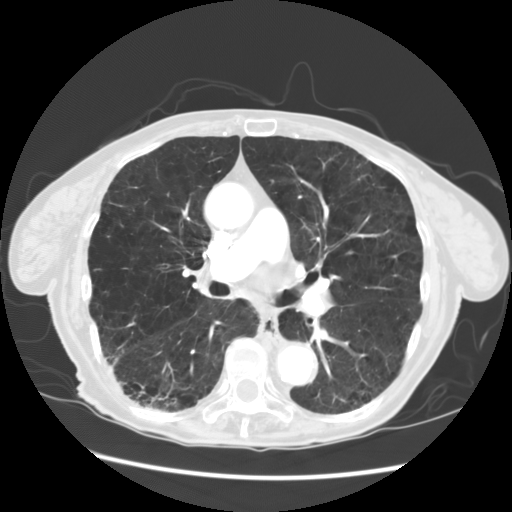
Chest CT, axial plane, 120 kVp, kernel STANDARD. Slice 83/133 from the bottom of the scan; thickness 2.50 mm; image width 360 mm.
No nodule of 3 mm or larger was outlined by any of the four readers on this slice.